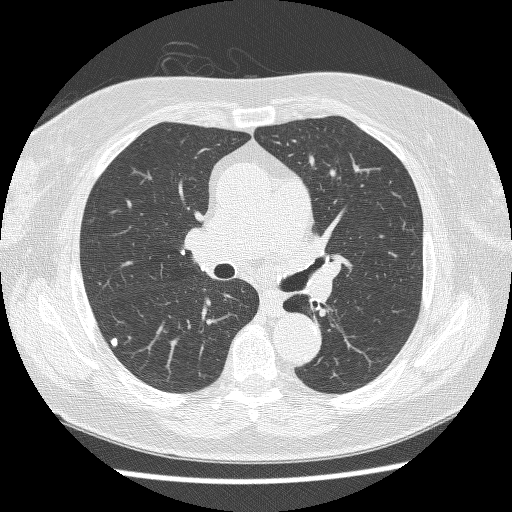
Axial slice 151 of 229 of a chest CT (slice 1 is the lowest), reconstructed with the BONE kernel at 120 kVp; 1.25 mm slice thickness and 335 mm image width.
Two pulmonary nodules on this slice, listed from the image's left to its right. (1) Pulmonary nodule at left=110, top=338, right=118, bottom=347 (box = the union of the readers' outlines on this slice), outlined by all four readers; longest diameter on this slice 6.2 mm on average over the four outlines (5.9–6.7 mm). Ratings, by the readers' most common answer with dissent counted, for the whole nodule: texture 5/5 (solid) from all four readers; margin 5/5 (circumscribed), all four readers agreeing; sphericity split among the readers: 4/5 (two), 5/5 (round) (two); calcification solid calcification, all four readers agreeing; internal structure soft tissue from all four readers; subtlety 5/5 by two of four readers; the rest gave 3/5 (one), 4/5 (one); malignancy likelihood 1/5, all four readers agreeing. (2) Pulmonary nodule outlined by all four readers; box left=179, top=248, right=187, bottom=257 (the union of the readers' outlines on this slice); longest diameter on this slice 4.8 mm on average over the four outlines (3.8–6.0 mm). Ratings, by the readers' most common answer with dissent counted, for the whole nodule: texture 5/5 (solid) from all four readers; margin 5/5 (circumscribed) from all four readers; sphericity 3/5 (ovoid) by two of four readers; the rest gave 4/5 (one), 5/5 (round) (one); calcification solid calcification from all four readers; internal structure soft tissue, all four readers agreeing; subtlety 4/5 by two of four readers; the rest gave 3/5 (one), 5/5 (one); malignancy likelihood 1/5, all four readers agreeing. Scale key (1–5): texture non-solid→solid, margin indistinct→circumscribed, sphericity linear→round, subtlety extremely subtle→obvious, malignancy likelihood highly unlikely→highly suspicious of cancer. Box edges are in pixels from the top-left corner of the image.